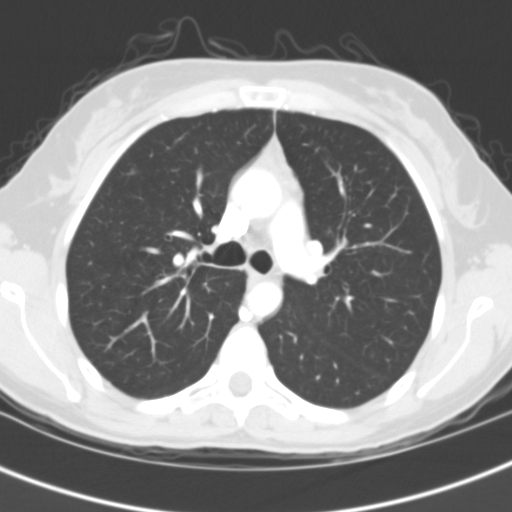
Axial slice 85 of 122 of a chest CT (slice 1 is the lowest), reconstructed with the B31f kernel at 120 kVp; 3.00 mm slice thickness and 290 mm image width.
Pulmonary nodule at left=129, top=168, right=136, bottom=175 (box = the one reader's outline on this slice), outlined by two of the four readers, one of them on this slice; longest diameter on this slice 4.6 mm. Median ratings and the readers' spread, for the whole nodule: texture 4.5/5 at the median of two readers, spread 4/5 to 5/5 (solid); margin 4/5 from both readers; sphericity 4/5 from both readers; calcification absent, both readers agreeing; internal structure soft tissue from both readers; subtlety 3.5/5 at the median of two readers, spread 3–4; median malignancy likelihood 2.5/5 (readers ranged 2–3). Scale key (1–5): texture non-solid→solid, margin indistinct→circumscribed, sphericity linear→round, subtlety extremely subtle→obvious, malignancy likelihood highly unlikely→highly suspicious of cancer. Box edges are in pixels from the top-left corner of the image.